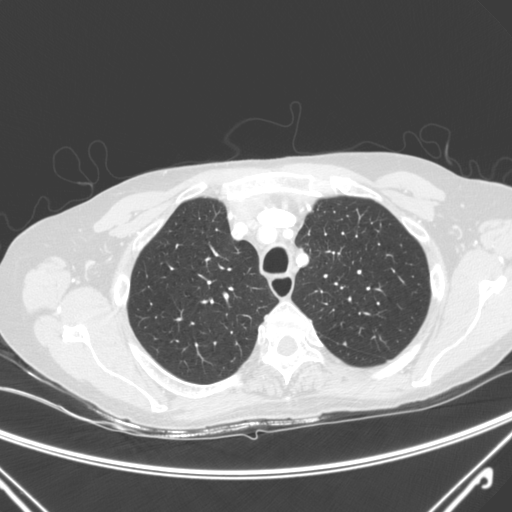
Chest CT, axial plane, 120 kVp, kernel C. Slice 235/300 from the bottom of the scan; thickness 2.00 mm; image width 366 mm.
Pulmonary nodule, outlined by two of the four readers. Box on this slice left=342, top=342, right=346, bottom=346, the union of the readers' outlines on this slice; longest diameter on this slice 3.6 mm across the two outlines. The readers' ratings, as ranges where they differ, for the whole nodule: texture 5/5 (solid) from both readers; margin 5/5 (circumscribed), both readers agreeing; sphericity from 3/5 (ovoid) to 4/5 across the two readers; calcification absent, both readers agreeing; internal structure soft tissue, both readers agreeing; subtlety 3–5/5 (the readers disagree); malignancy likelihood 2/5, both readers agreeing. Scale key (1–5): texture non-solid→solid, margin indistinct→circumscribed, sphericity linear→round, subtlety extremely subtle→obvious, malignancy likelihood highly unlikely→highly suspicious of cancer. Box edges are in pixels from the top-left corner of the image.